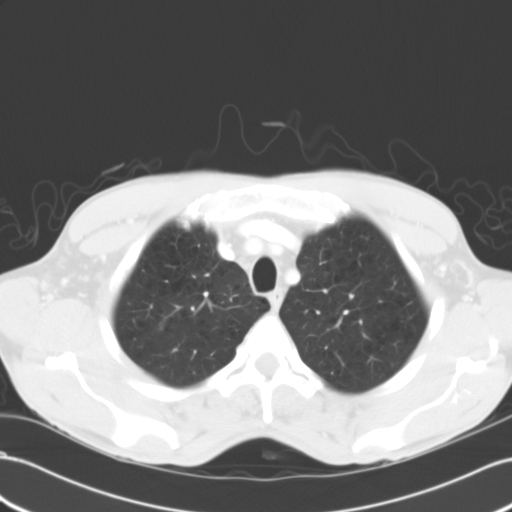
One axial slice (123 of 137, counting up from the lowest) of a chest CT acquired at 120 kVp with the B31f kernel; the image is 354 mm wide and the slice is 5.00 mm thick.
Pulmonary nodule outlined by three of the four readers, one of them on this slice; box left=159, top=324, right=164, bottom=330 (the one reader's outline on this slice); longest diameter on this slice 4.6 mm. Median ratings and the readers' spread, for the whole nodule: median texture 4/5 (readers ranged 4/5 to 5/5 (solid)); median margin 4/5 (readers ranged 4/5 to 5/5 (circumscribed)); sphericity 5/5 (round) at the median of three readers, spread 3/5 (ovoid) to 5/5 (round); calcification absent, all three readers agreeing; internal structure soft tissue, all three readers agreeing; median subtlety 4/5 (readers ranged 3–5); malignancy likelihood 3/5 at the median of three readers, spread 2–3. Scale key (1–5): texture non-solid→solid, margin indistinct→circumscribed, sphericity linear→round, subtlety extremely subtle→obvious, malignancy likelihood highly unlikely→highly suspicious of cancer. Box edges are in pixels from the top-left corner of the image.